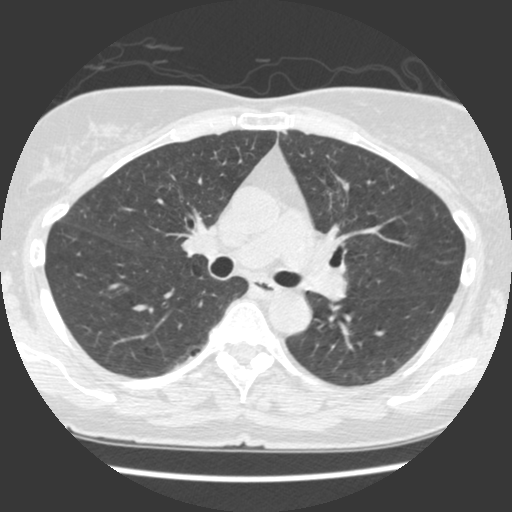
This is axial slice 238 of 429 (slice 1 is the lowest) of a chest CT; the image is 300 mm wide and the slice is 1.25 mm thick. Pulmonary nodule, outlined by one of the four readers. Box on this slice left=282, top=131, right=287, bottom=135, that reader's outline on this slice; longest diameter on this slice 3.4 mm. Ratings by that reader, for the whole nodule: texture 5/5 (solid); margin 2/5; sphericity 2/5; calcification absent; internal structure soft tissue; subtlety 2/5; malignancy likelihood 1/5. Scale key (1–5): texture non-solid→solid, margin indistinct→circumscribed, sphericity linear→round, subtlety extremely subtle→obvious, malignancy likelihood highly unlikely→highly suspicious of cancer. Box edges are in pixels from the top-left corner of the image.
Acquired at 120 kVp and reconstructed with the STANDARD kernel.